One axial slice (39 of 119, counting up from the lowest) of a chest CT acquired at 130 kVp with the B31s kernel; the image is 333 mm wide and the slice is 3.00 mm thick.
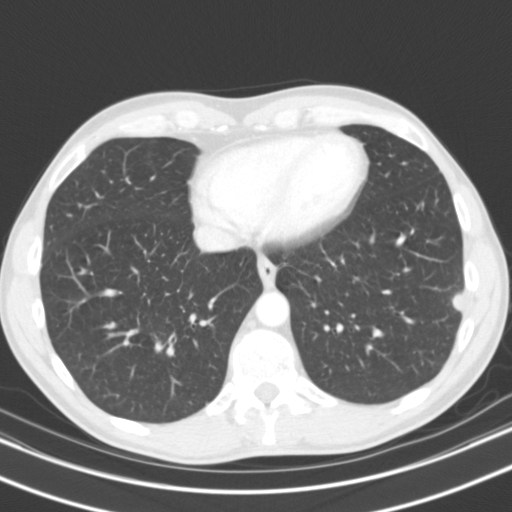
Pulmonary nodule at left=451, top=290, right=466, bottom=312 (box = the union of the readers' outlines on this slice), outlined by all four readers; the four outlines give a longest diameter on this slice between 11.9 and 13.4 mm. Ratings across the readers, for the whole nodule: texture from 4/5 to 5/5 (solid) across the four readers; margin from 2/5 to 4/5 across the four readers; sphericity from 3/5 (ovoid) to 5/5 (round) across the four readers; calcification absent from all four readers; internal structure soft tissue, all four readers agreeing; subtlety from 4/5 to 5/5 across the four readers; malignancy likelihood rated between 2 and 5 out of 5 by the four readers. Scale key (1–5): texture non-solid→solid, margin indistinct→circumscribed, sphericity linear→round, subtlety extremely subtle→obvious, malignancy likelihood highly unlikely→highly suspicious of cancer. Box edges are in pixels from the top-left corner of the image.